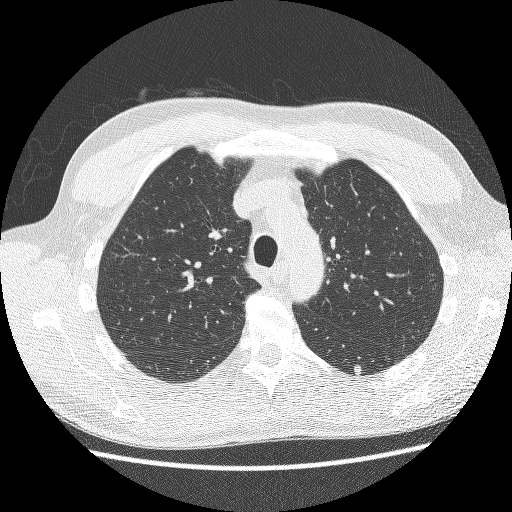
Axial chest CT slice 185 of 252 (counted from the lowest slice); tube voltage 120 kVp, convolution kernel BONE; slices 1.25 mm thick, image width 360 mm.
Pulmonary nodule, outlined by all four readers. Box on this slice left=353, top=363, right=363, bottom=375, the union of the readers' outlines on this slice; median longest diameter on this slice 7.6 mm (readers' outlines 7.3–8.9 mm). Median ratings and the readers' spread, for the whole nodule: median texture 5/5 (solid) (readers ranged 4/5 to 5/5 (solid)); margin 4/5, all four readers agreeing; median sphericity 3.5/5 (readers ranged 3/5 (ovoid) to 4/5); calcification absent from all four readers; internal structure soft tissue, all four readers agreeing; median subtlety 3.5/5 (readers ranged 3–5); median malignancy likelihood 3/5 (readers ranged 3–4). Scale key (1–5): texture non-solid→solid, margin indistinct→circumscribed, sphericity linear→round, subtlety extremely subtle→obvious, malignancy likelihood highly unlikely→highly suspicious of cancer. Box edges are in pixels from the top-left corner of the image.